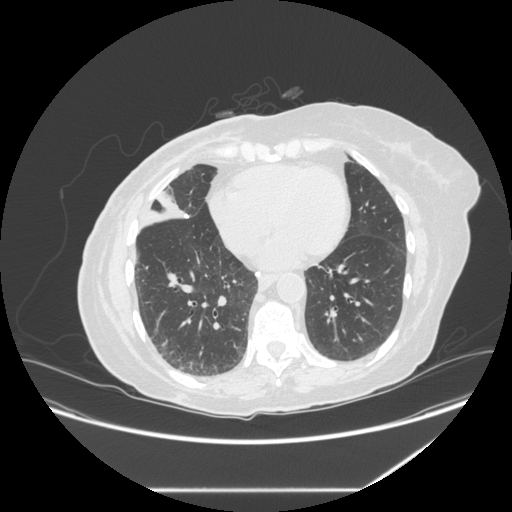
Axial slice 126 of 281 of a chest CT (slice 1 is the lowest), reconstructed with the STANDARD kernel at 120 kVp; 1.25 mm slice thickness and 418 mm image width.
Pulmonary nodule, outlined by all four readers, two of them on this slice. Box on this slice left=144, top=266, right=149, bottom=269, the union of the readers' outlines on this slice; longest diameter on this slice 4.1 mm across the two outlines. Ratings across the readers, for the whole nodule: texture 5/5 (solid), all four readers agreeing; margin from 4/5 to 5/5 (circumscribed) across the four readers; sphericity from 3/5 (ovoid) to 5/5 (round) across the four readers; calcification: central calcification (three), absent (one); internal structure soft tissue, all four readers agreeing; subtlety rated between 1 and 5 out of 5 by the four readers; malignancy likelihood from 1/5 to 3/5 across the four readers. Scale key (1–5): texture non-solid→solid, margin indistinct→circumscribed, sphericity linear→round, subtlety extremely subtle→obvious, malignancy likelihood highly unlikely→highly suspicious of cancer. Box edges are in pixels from the top-left corner of the image.